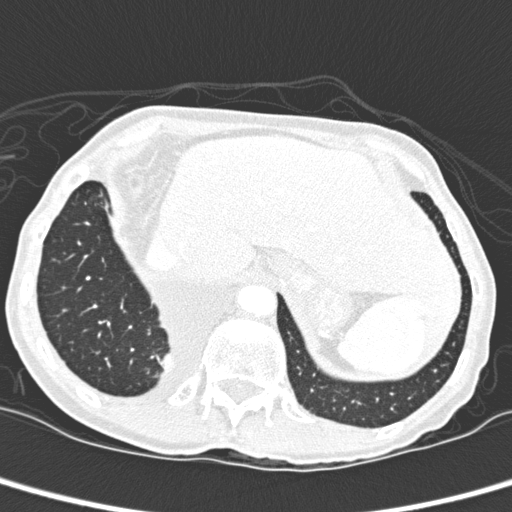
Slice 36/280 of a chest CT, counting up from the lowest; image width 289 mm, slice thickness 1.00 mm. Pulmonary nodule at left=161, top=354, right=171, bottom=371 (box = the union of the readers' outlines on this slice), outlined by two of the four readers; longest diameter on this slice 9.3–10.2 mm across the two outlines. Ratings across the readers, for the whole nodule: texture 5/5 (solid) from both readers; margin 4/5 from both readers; sphericity 3/5 (ovoid), both readers agreeing; calcification absent from both readers; internal structure soft tissue from both readers; subtlety 5/5 from both readers; malignancy likelihood rated between 2 and 3 out of 5 by the two readers. Scale key (1–5): texture non-solid→solid, margin indistinct→circumscribed, sphericity linear→round, subtlety extremely subtle→obvious, malignancy likelihood highly unlikely→highly suspicious of cancer. Box edges are in pixels from the top-left corner of the image.
Tube voltage 120 kVp; convolution kernel D.